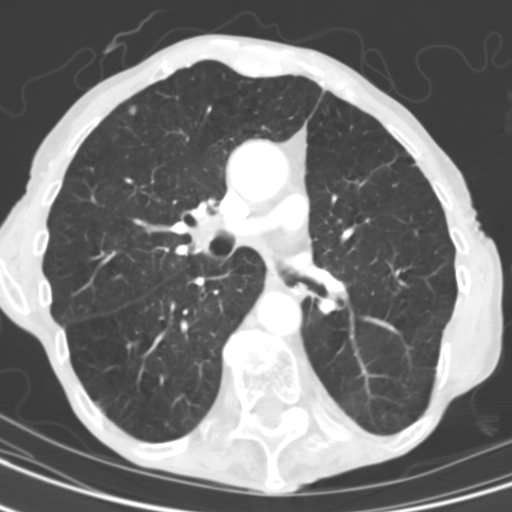
One axial slice (58 of 104, counting up from the lowest) of a chest CT acquired at 130 kVp with the B31s kernel; the image is 272 mm wide and the slice is 3.00 mm thick.
Pulmonary nodule, outlined by three of the four readers. Box on this slice left=128, top=105, right=137, bottom=116, the union of the readers' outlines on this slice; longest diameter on this slice 5.0–6.1 mm across the three outlines. The readers' ratings, as ranges where they differ, for the whole nodule: texture from 2/5 to 4/5 across the three readers; margin from 3/5 to 4/5 across the three readers; sphericity from 4/5 to 5/5 (round) across the three readers; calcification absent from all three readers; internal structure soft tissue, all three readers agreeing; subtlety 3–4/5 (the readers disagree); malignancy likelihood 2–3/5 (the readers disagree). Scale key (1–5): texture non-solid→solid, margin indistinct→circumscribed, sphericity linear→round, subtlety extremely subtle→obvious, malignancy likelihood highly unlikely→highly suspicious of cancer. Box edges are in pixels from the top-left corner of the image.